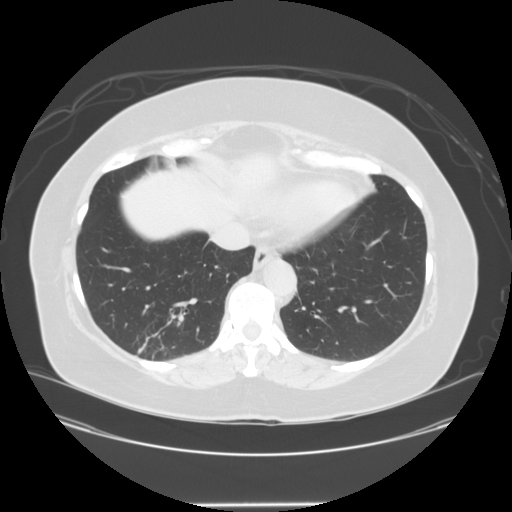
This is axial slice 59 of 150 (slice 1 is the lowest) of a chest CT; the image is 420 mm wide and the slice is 2.50 mm thick. Pulmonary nodule outlined by three of the four readers; box left=142, top=323, right=176, bottom=355 (the union of the readers' outlines on this slice); longest diameter on this slice 29.0 mm on average over the three outlines (25.2–31.2 mm). The readers' prevailing ratings and who disagreed, for the whole nodule: texture 5/5 (solid) from all three readers; most readers (two of three) put margin at 4/5, others 2/5 (one); sphericity split among the readers: 3/5 (ovoid) (one), 4/5 (one), 5/5 (round) (one); calcification absent, all three readers agreeing; internal structure soft tissue, all three readers agreeing; subtlety 5/5 from all three readers; malignancy likelihood 5/5 from all three readers. Scale key (1–5): texture non-solid→solid, margin indistinct→circumscribed, sphericity linear→round, subtlety extremely subtle→obvious, malignancy likelihood highly unlikely→highly suspicious of cancer. Box edges are in pixels from the top-left corner of the image.
Scan settings: 120 kVp, STANDARD reconstruction kernel.